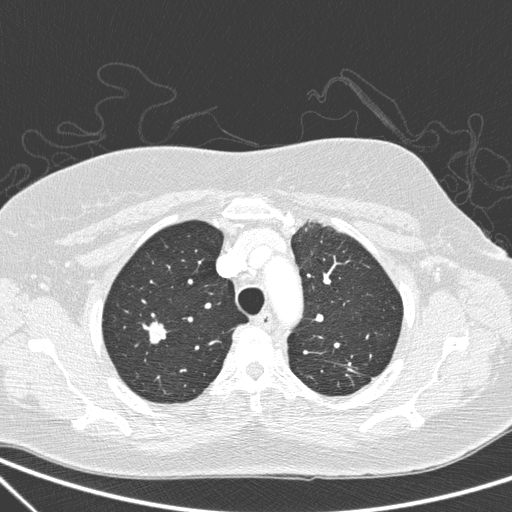
Slice 221/266 of a chest CT, counting up from the lowest; image width 342 mm, slice thickness 1.00 mm. Pulmonary nodule at left=148, top=319, right=167, bottom=344 (box = the union of the readers' outlines on this slice), outlined by all four readers; longest diameter on this slice 15.8 mm on average over the four outlines (15.1–16.8 mm). The readers' prevailing ratings and who disagreed, for the whole nodule: texture 5/5 (solid) from all four readers; margin 3/5 by two of four readers; the rest gave 2/5 (one), 5/5 (circumscribed) (one); sphericity 4/5 by two of four readers; the rest gave 3/5 (ovoid) (one), 5/5 (round) (one); calcification absent, all four readers agreeing; internal structure soft tissue from all four readers; subtlety 5/5, all four readers agreeing; most readers (three of four) put malignancy likelihood at 5/5, others 2/5 (one). Scale key (1–5): texture non-solid→solid, margin indistinct→circumscribed, sphericity linear→round, subtlety extremely subtle→obvious, malignancy likelihood highly unlikely→highly suspicious of cancer. Box edges are in pixels from the top-left corner of the image.
Tube voltage 120 kVp; convolution kernel D.